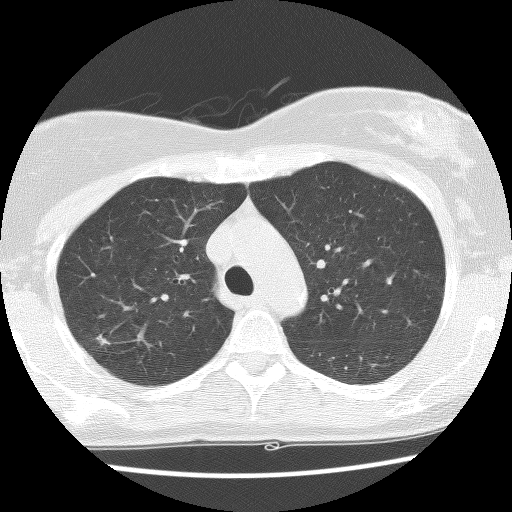
Axial chest CT slice 93 of 127 (counted from the lowest slice); tube voltage 140 kVp, convolution kernel BONE; slices 2.50 mm thick, image width 300 mm.
Pulmonary nodule, outlined by two of the four readers. Box on this slice left=96, top=334, right=111, bottom=345, the union of the readers' outlines on this slice; longest diameter on this slice 8.1 mm on average over the two outlines (6.8–9.5 mm). Ratings, by the readers' most common answer with dissent counted, for the whole nodule: texture 3/5 (part-solid) from both readers; margin 1/5 (indistinct) from both readers; sphericity 2/5, both readers agreeing; calcification absent from both readers; internal structure soft tissue, both readers agreeing; subtlety 4/5, both readers agreeing; malignancy likelihood 3/5 from both readers. Scale key (1–5): texture non-solid→solid, margin indistinct→circumscribed, sphericity linear→round, subtlety extremely subtle→obvious, malignancy likelihood highly unlikely→highly suspicious of cancer. Box edges are in pixels from the top-left corner of the image.